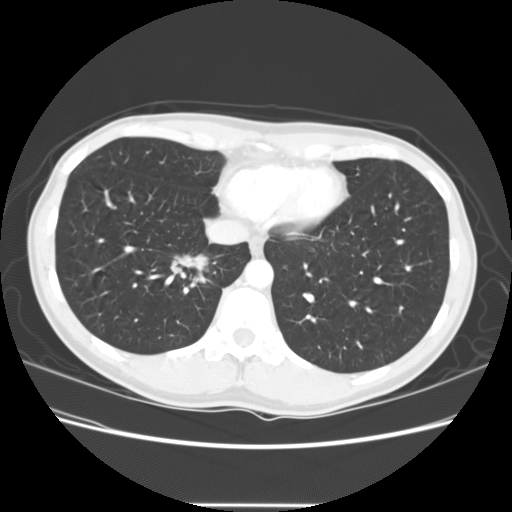
One axial slice (42 of 141, counting up from the lowest) of a chest CT acquired at 120 kVp with the STANDARD kernel; the image is 360 mm wide and the slice is 2.50 mm thick.
Pulmonary nodule outlined four times (the source holds one more outline, not used); box left=167, top=252, right=212, bottom=287 (the union of the readers' outlines on this slice); median longest diameter on this slice 29.0 mm (readers' outlines 27.9–33.0 mm). Ratings, median across the readers with their spread, for the whole nodule: texture 5/5 (solid) from all four readers; median margin 3/5 (readers ranged 1/5 (indistinct) to 3/5); sphericity 3.5/5 at the median of four readers, spread 3/5 (ovoid) to 4/5; calcification absent from all four readers; internal structure split among the readers: air (two), soft tissue (two); subtlety 5/5, all four readers agreeing; malignancy likelihood 5/5 from all four readers. Scale key (1–5): texture non-solid→solid, margin indistinct→circumscribed, sphericity linear→round, subtlety extremely subtle→obvious, malignancy likelihood highly unlikely→highly suspicious of cancer. Box edges are in pixels from the top-left corner of the image.